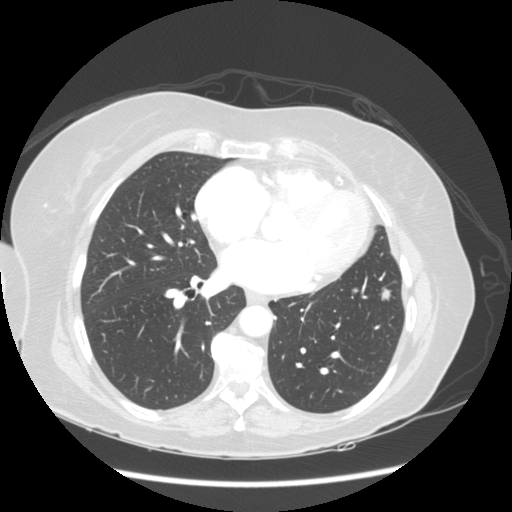
Axial chest CT slice 78 of 141 (counted from the lowest slice); 2.50 mm thick, image width 360 mm. Two pulmonary nodules are outlined on this slice; from the image's left to its right: (1) Pulmonary nodule, outlined by three of the four readers. Box on this slice left=351, top=287, right=359, bottom=294, the union of the readers' outlines on this slice; median longest diameter on this slice 4.4 mm (readers' outlines 4.4–6.3 mm). Median ratings and the readers' spread, for the whole nodule: median texture 5/5 (solid) (readers ranged 4/5 to 5/5 (solid)); median margin 3/5 (readers ranged 2/5 to 4/5); sphericity 4/5 at the median of three readers, spread 3/5 (ovoid) to 4/5; calcification absent, all three readers agreeing; internal structure soft tissue from all three readers; median subtlety 4/5 (readers ranged 2–5); median malignancy likelihood 3/5 (readers ranged 2–4). (2) Pulmonary nodule, outlined by all four readers. Box on this slice left=381, top=287, right=392, bottom=301, the union of the readers' outlines on this slice; longest diameter on this slice 10.3 mm on average over the four outlines (9.4–11.0 mm). The readers' prevailing ratings and who disagreed, for the whole nodule: most readers (three of four) put texture at 5/5 (solid), others 4/5 (one); margin 4/5 by two of four readers; the rest gave 2/5 (one), 3/5 (one); most readers (three of four) put sphericity at 4/5, others 3/5 (ovoid) (one); calcification absent from all four readers; internal structure soft tissue, all four readers agreeing; subtlety 4/5 by three of four readers; the rest gave 5/5 (one); most readers (three of four) put malignancy likelihood at 3/5, others 4/5 (one). Scale key (1–5): texture non-solid→solid, margin indistinct→circumscribed, sphericity linear→round, subtlety extremely subtle→obvious, malignancy likelihood highly unlikely→highly suspicious of cancer. Box edges are in pixels from the top-left corner of the image.
Acquired at 120 kVp and reconstructed with the STANDARD kernel.